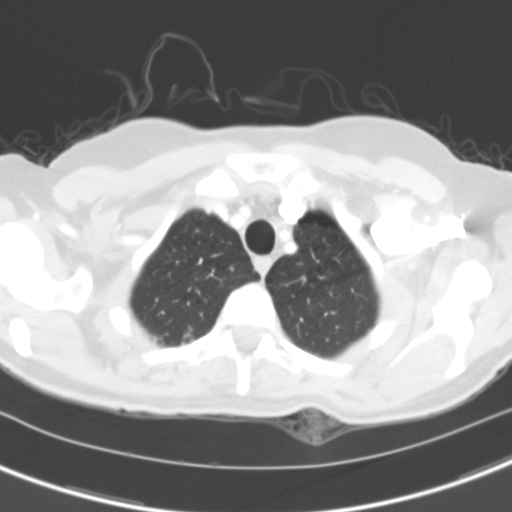
This is axial slice 109 of 122 (slice 1 is the lowest) of a chest CT; the image is 290 mm wide and the slice is 3.00 mm thick. Pulmonary nodule outlined by one of the four readers; box left=184, top=333, right=190, bottom=337 (that reader's outline on this slice); longest diameter on this slice 3.8 mm. Ratings by that reader, for the whole nodule: texture 5/5 (solid); margin 5/5 (circumscribed); sphericity 4/5; calcification absent; internal structure soft tissue; subtlety 5/5; malignancy likelihood 3/5. Scale key (1–5): texture non-solid→solid, margin indistinct→circumscribed, sphericity linear→round, subtlety extremely subtle→obvious, malignancy likelihood highly unlikely→highly suspicious of cancer. Box edges are in pixels from the top-left corner of the image.
Acquired at 120 kVp and reconstructed with the B31f kernel.